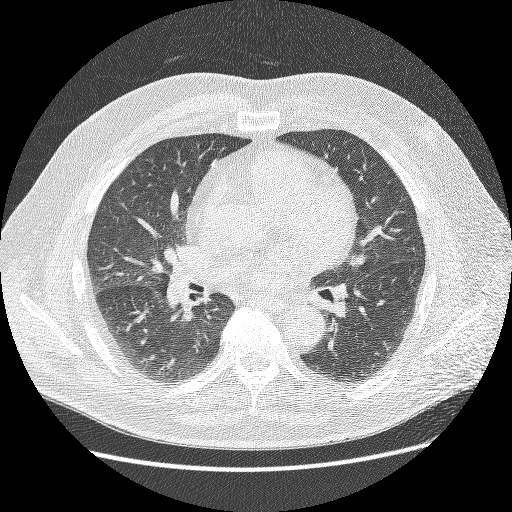
Axial slice 164 of 267 of a chest CT (slice 1 is the lowest), reconstructed with the BONE kernel at 120 kVp; 1.25 mm slice thickness and 385 mm image width.
This slice carries no reader outline of a nodule 3 mm or larger.